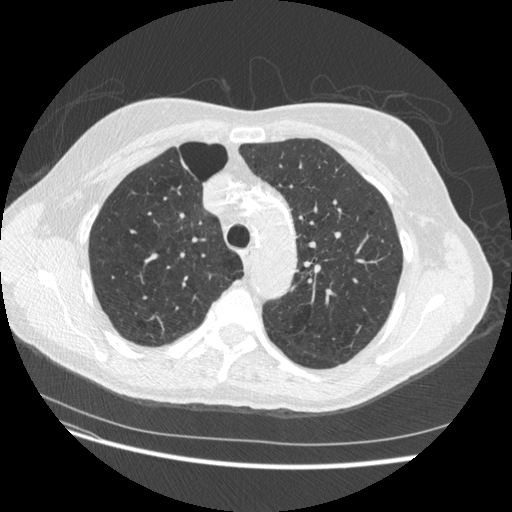
Axial chest CT slice 369 of 509 (counted from the lowest slice); tube voltage 120 kVp, convolution kernel STANDARD; slices 1.25 mm thick, image width 360 mm.
The readers outlined no nodule of 3 mm or more on this slice.